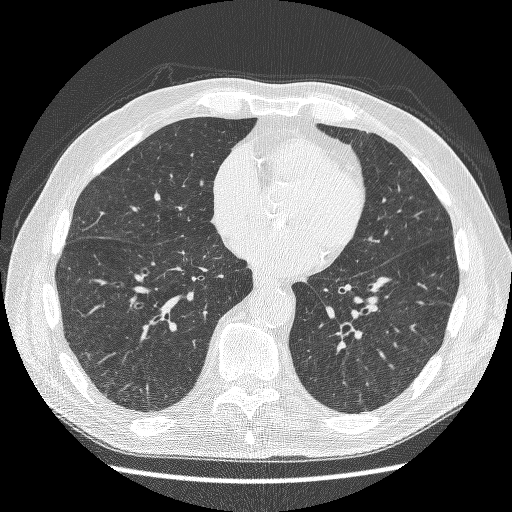
This is axial slice 95 of 241 (slice 1 is the lowest) of a chest CT; the image is 360 mm wide and the slice is 1.25 mm thick. This slice carries no reader outline of a nodule 3 mm or larger.
Scan settings: 120 kVp, BONE reconstruction kernel.